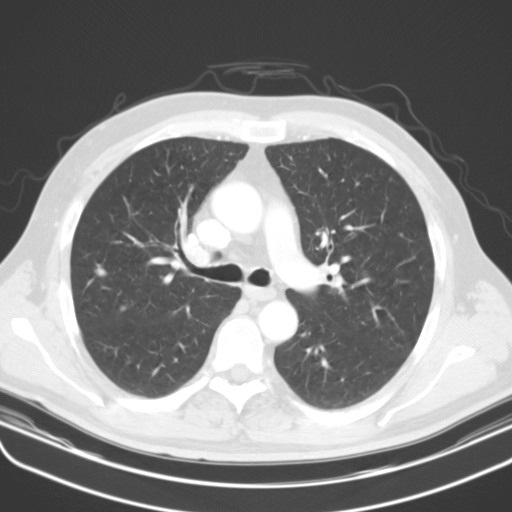
This is axial slice 97 of 134 (slice 1 is the lowest) of a chest CT; the image is 366 mm wide and the slice is 3.00 mm thick. Two pulmonary nodules on this slice, listed from the image's left to its right. (1) Pulmonary nodule at left=93, top=264, right=108, bottom=277 (box = the union of the readers' outlines on this slice), outlined by all four readers; the four outlines give a longest diameter on this slice between 9.3 and 11.5 mm. The readers' ratings, as ranges where they differ, for the whole nodule: texture from 4/5 to 5/5 (solid) across the four readers; margin from 3/5 to 4/5 across the four readers; sphericity from 2/5 to 3/5 (ovoid) across the four readers; calcification: absent (three), central calcification (one); internal structure soft tissue, all four readers agreeing; subtlety from 3/5 to 5/5 across the four readers; malignancy likelihood 1–3/5 (the readers disagree). (2) Pulmonary nodule outlined by all four readers; box left=120, top=306, right=127, bottom=312 (the union of the readers' outlines on this slice); the four outlines give a longest diameter on this slice between 1.0 and 5.8 mm. The readers' ratings, as ranges where they differ, for the whole nodule: texture 5/5 (solid) from all four readers; margin from 4/5 to 5/5 (circumscribed) across the four readers; sphericity from 3/5 (ovoid) to 4/5 across the four readers; calcification: absent (two), solid calcification (one), central calcification (one); internal structure soft tissue from all four readers; subtlety rated between 3 and 5 out of 5 by the four readers; malignancy likelihood 1–3/5 (the readers disagree). Scale key (1–5): texture non-solid→solid, margin indistinct→circumscribed, sphericity linear→round, subtlety extremely subtle→obvious, malignancy likelihood highly unlikely→highly suspicious of cancer. Box edges are in pixels from the top-left corner of the image.
Acquired at 130 kVp and reconstructed with the B31s kernel.